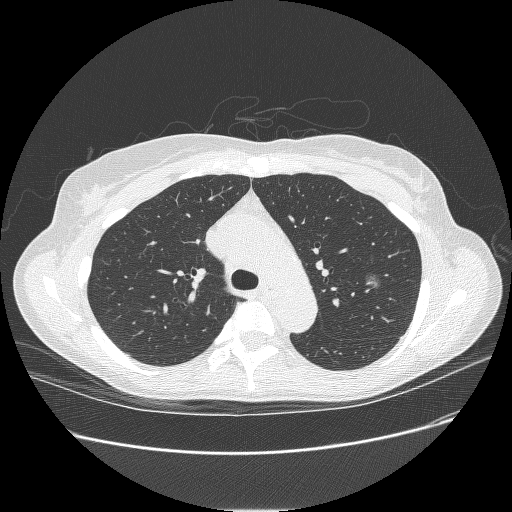
Chest CT, axial plane, 120 kVp, kernel BONE. Slice 178/238 from the bottom of the scan; thickness 1.25 mm; image width 360 mm.
Pulmonary nodule outlined by all four readers; box left=364, top=271, right=383, bottom=289 (the union of the readers' outlines on this slice); median longest diameter on this slice 13.0 mm (readers' outlines 12.7–15.2 mm). Ratings, median across the readers with their spread, for the whole nodule: median texture 1/5 (non-solid) (readers ranged 1/5 (non-solid) to 3/5 (part-solid)); margin 1/5 (indistinct) at the median of four readers, spread 1/5 (indistinct) to 5/5 (circumscribed); sphericity 4/5 at the median of four readers, spread 3/5 (ovoid) to 4/5; calcification absent, all four readers agreeing; internal structure soft tissue, all four readers agreeing; median subtlety 4/5 (readers ranged 3–5); malignancy likelihood 3.5/5 at the median of four readers, spread 2–4. Scale key (1–5): texture non-solid→solid, margin indistinct→circumscribed, sphericity linear→round, subtlety extremely subtle→obvious, malignancy likelihood highly unlikely→highly suspicious of cancer. Box edges are in pixels from the top-left corner of the image.